One axial slice (121 of 253, counting up from the lowest) of a chest CT acquired at 120 kVp with the STANDARD kernel; the image is 380 mm wide and the slice is 1.25 mm thick.
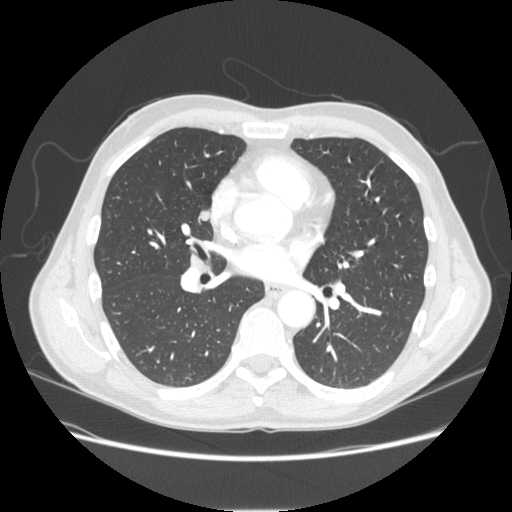
Pulmonary nodule outlined by all four readers; box left=199, top=210, right=211, bottom=221 (the union of the readers' outlines on this slice); longest diameter on this slice 8.9 mm on average over the four outlines (8.3–10.1 mm). The readers' prevailing ratings and who disagreed, for the whole nodule: texture 5/5 (solid) from all four readers; margin 5/5 (circumscribed), all four readers agreeing; sphericity 5/5 (round) by two of four readers; the rest gave 3/5 (ovoid) (one), 4/5 (one); calcification absent from all four readers; internal structure soft tissue, all four readers agreeing; subtlety 3/5 by two of four readers; the rest gave 4/5 (one), 5/5 (one); malignancy likelihood 2/5 by two of four readers; the rest gave 3/5 (one), 4/5 (one). Scale key (1–5): texture non-solid→solid, margin indistinct→circumscribed, sphericity linear→round, subtlety extremely subtle→obvious, malignancy likelihood highly unlikely→highly suspicious of cancer. Box edges are in pixels from the top-left corner of the image.